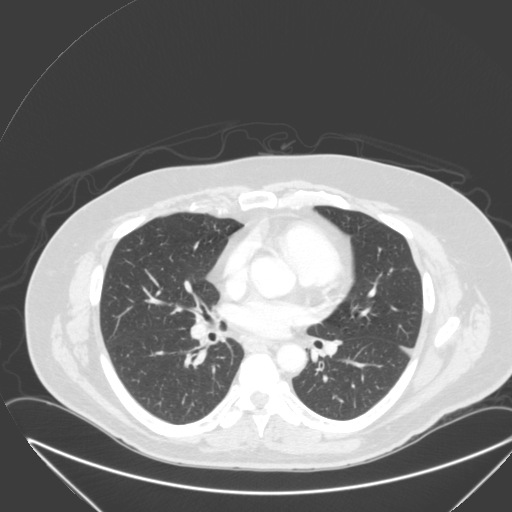
Axial chest CT slice 163 of 315 (counted from the lowest slice); tube voltage 120 kVp, convolution kernel B; slices 2.00 mm thick, image width 425 mm.
None of the four readers outlined a nodule of 3 mm or more on this slice.